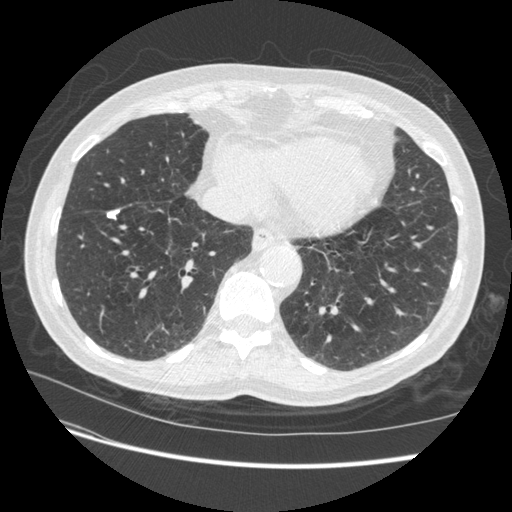
Slice 139/509 of a chest CT, counting up from the lowest; image width 360 mm, slice thickness 1.25 mm. Pulmonary nodule, outlined by three of the four readers. Box on this slice left=106, top=209, right=120, bottom=220, the union of the readers' outlines on this slice; longest diameter on this slice 10.0 mm on average over the three outlines (9.2–10.7 mm). The readers' prevailing ratings and who disagreed, for the whole nodule: texture 5/5 (solid) from all three readers; margin 5/5 (circumscribed) by two of three readers; the rest gave 4/5 (one); most readers (two of three) put sphericity at 3/5 (ovoid), others 4/5 (one); calcification solid calcification from all three readers; internal structure soft tissue from all three readers; most readers (two of three) put subtlety at 5/5, others 4/5 (one); malignancy likelihood 1/5 from all three readers. Scale key (1–5): texture non-solid→solid, margin indistinct→circumscribed, sphericity linear→round, subtlety extremely subtle→obvious, malignancy likelihood highly unlikely→highly suspicious of cancer. Box edges are in pixels from the top-left corner of the image.
Scan settings: 120 kVp, STANDARD reconstruction kernel.